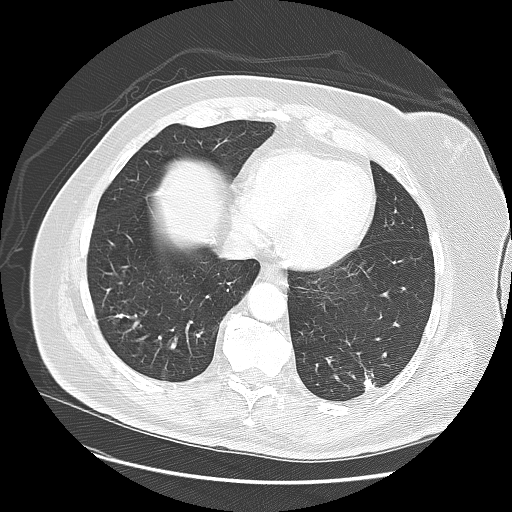
One axial slice (51 of 140, counting up from the lowest) of a chest CT acquired at 120 kVp with the LUNG kernel; the image is 400 mm wide and the slice is 2.50 mm thick.
Pulmonary nodule at left=115, top=313, right=124, bottom=318 (box = the union of the readers' outlines on this slice), outlined by all four readers, three of them on this slice; median longest diameter on this slice 6.3 mm (readers' outlines 5.7–7.4 mm). Ratings, median across the readers with their spread, for the whole nodule: texture 5/5 (solid), all four readers agreeing; median margin 5/5 (circumscribed) (readers ranged 4/5 to 5/5 (circumscribed)); median sphericity 3.5/5 (readers ranged 3/5 (ovoid) to 5/5 (round)); calcification: solid calcification (three), absent (one); internal structure soft tissue from all four readers; median subtlety 4/5 (readers ranged 4–5); malignancy likelihood 1/5 at the median of four readers, spread 1–3. Scale key (1–5): texture non-solid→solid, margin indistinct→circumscribed, sphericity linear→round, subtlety extremely subtle→obvious, malignancy likelihood highly unlikely→highly suspicious of cancer. Box edges are in pixels from the top-left corner of the image.